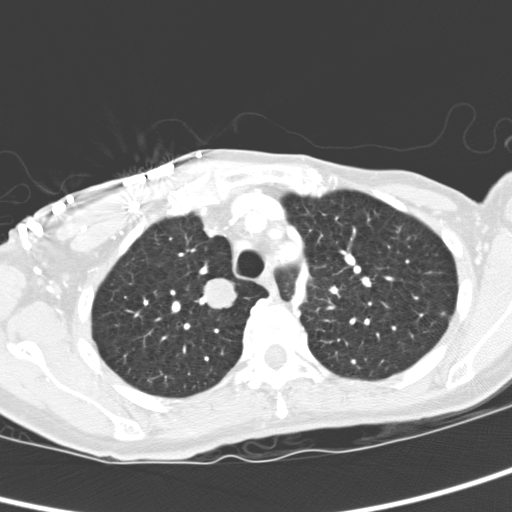
One axial slice (252 of 321, counting up from the lowest) of a chest CT acquired at 120 kVp with the D kernel; the image is 285 mm wide and the slice is 2.00 mm thick.
Pulmonary nodule outlined by all four readers; box left=203, top=277, right=238, bottom=310 (the union of the readers' outlines on this slice); longest diameter on this slice 19.7 mm on average over the four outlines (18.5–21.0 mm). Ratings, by the readers' most common answer with dissent counted, for the whole nodule: texture 5/5 (solid), all four readers agreeing; most readers (three of four) put margin at 5/5 (circumscribed), others 4/5 (one); sphericity 5/5 (round) by three of four readers; the rest gave 4/5 (one); calcification absent, all four readers agreeing; internal structure soft tissue, all four readers agreeing; subtlety 5/5, all four readers agreeing; malignancy likelihood 5/5 by two of four readers; the rest gave 3/5 (one), 4/5 (one). Scale key (1–5): texture non-solid→solid, margin indistinct→circumscribed, sphericity linear→round, subtlety extremely subtle→obvious, malignancy likelihood highly unlikely→highly suspicious of cancer. Box edges are in pixels from the top-left corner of the image.